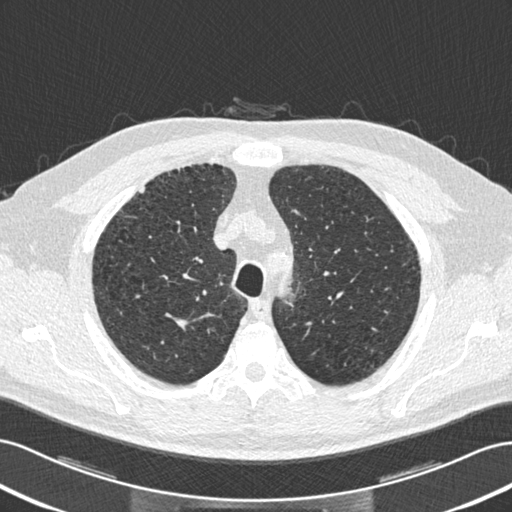
Axial slice 412 of 506 of a chest CT (slice 1 is the lowest), reconstructed with the B30f kernel at 120 kVp; 0.75 mm slice thickness and 358 mm image width.
Pulmonary nodule, outlined by two of the four readers. Box on this slice left=138, top=186, right=145, bottom=193, the union of the readers' outlines on this slice; longest diameter on this slice 6.4 mm on average over the two outlines (6.4 mm). The readers' prevailing ratings and who disagreed, for the whole nodule: texture 5/5 (solid) from both readers; margin 4/5 from both readers; sphericity split among the readers: 3/5 (ovoid) (one), 4/5 (one); calcification absent, both readers agreeing; internal structure soft tissue, both readers agreeing; subtlety split among the readers: 2/5 (one), 4/5 (one); malignancy likelihood split among the readers: 1/5 (one), 3/5 (one). Scale key (1–5): texture non-solid→solid, margin indistinct→circumscribed, sphericity linear→round, subtlety extremely subtle→obvious, malignancy likelihood highly unlikely→highly suspicious of cancer. Box edges are in pixels from the top-left corner of the image.